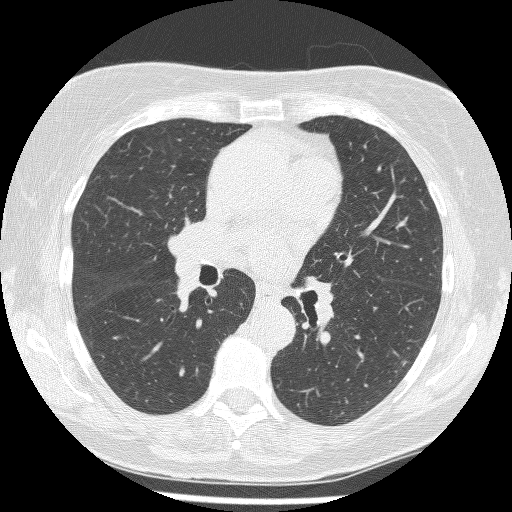
Axial chest CT slice 140 of 241 (counted from the lowest slice); 1.25 mm thick, image width 302 mm. Pulmonary nodule at left=400, top=359, right=408, bottom=366 (box = the union of the readers' outlines on this slice), outlined by all four readers, two of them on this slice; the two outlines give a longest diameter on this slice between 4.6 and 5.3 mm. The readers' ratings, as ranges where they differ, for the whole nodule: texture from 4/5 to 5/5 (solid) across the four readers; margin from 1/5 (indistinct) to 3/5 across the four readers; sphericity from 3/5 (ovoid) to 5/5 (round) across the four readers; calcification absent, all four readers agreeing; internal structure soft tissue, all four readers agreeing; subtlety rated between 4 and 5 out of 5 by the four readers; malignancy likelihood 3–5/5 (the readers disagree). Scale key (1–5): texture non-solid→solid, margin indistinct→circumscribed, sphericity linear→round, subtlety extremely subtle→obvious, malignancy likelihood highly unlikely→highly suspicious of cancer. Box edges are in pixels from the top-left corner of the image.
Scan settings: 120 kVp, BONE reconstruction kernel.